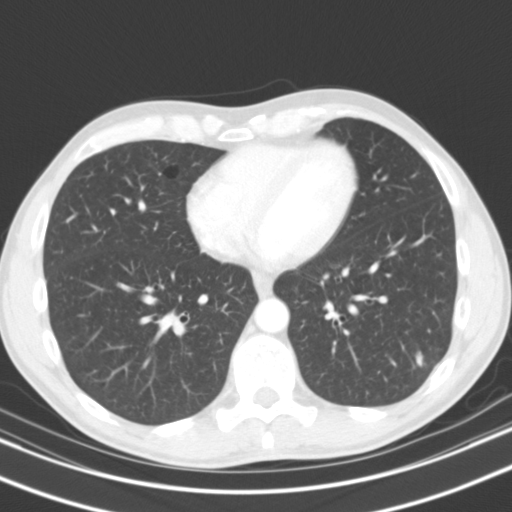
Axial slice 46 of 119 of a chest CT (slice 1 is the lowest), reconstructed with the B31s kernel at 130 kVp; 3.00 mm slice thickness and 333 mm image width.
Pulmonary nodule, outlined by all four readers. Box on this slice left=415, top=350, right=423, bottom=367, the union of the readers' outlines on this slice; longest diameter on this slice 10.4 mm on average over the four outlines (9.3–11.2 mm). The readers' prevailing ratings and who disagreed, for the whole nodule: texture 5/5 (solid) by three of four readers; the rest gave 4/5 (one); margin 3/5 by two of four readers; the rest gave 4/5 (one), 5/5 (circumscribed) (one); sphericity 3/5 (ovoid) by two of four readers; the rest gave 1/5 (linear) (one), 5/5 (round) (one); calcification absent, all four readers agreeing; internal structure soft tissue from all four readers; subtlety split among the readers: 3/5 (two), 4/5 (two); malignancy likelihood split among the readers: 2/5 (two), 3/5 (two). Scale key (1–5): texture non-solid→solid, margin indistinct→circumscribed, sphericity linear→round, subtlety extremely subtle→obvious, malignancy likelihood highly unlikely→highly suspicious of cancer. Box edges are in pixels from the top-left corner of the image.